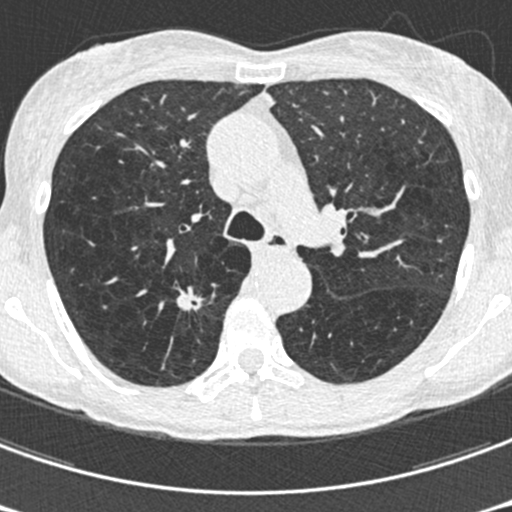
Slice 414/633 of a chest CT, counting up from the lowest; image width 277 mm, slice thickness 0.60 mm. Pulmonary nodule at left=175, top=286, right=205, bottom=312 (box = the union of the readers' outlines on this slice), outlined by all four readers; median longest diameter on this slice 15.2 mm (readers' outlines 14.3–15.9 mm). Ratings, median across the readers with their spread, for the whole nodule: texture 5/5 (solid), all four readers agreeing; margin 2/5 at the median of four readers, spread 1/5 (indistinct) to 3/5; median sphericity 3/5 (ovoid) (readers ranged 2/5 to 4/5); calcification absent, all four readers agreeing; internal structure soft tissue from all four readers; median subtlety 5/5 (readers ranged 4–5); malignancy likelihood 5/5 at the median of four readers, spread 4–5. Scale key (1–5): texture non-solid→solid, margin indistinct→circumscribed, sphericity linear→round, subtlety extremely subtle→obvious, malignancy likelihood highly unlikely→highly suspicious of cancer. Box edges are in pixels from the top-left corner of the image.
Acquired at 120 kVp and reconstructed with the B30f kernel.